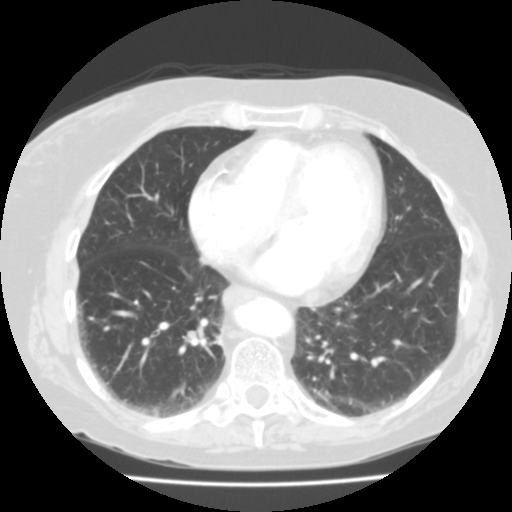
One axial slice (50 of 136, counting up from the lowest) of a chest CT acquired at 135 kVp with the FC03 kernel; the image is 330 mm wide and the slice is 2.00 mm thick.
Pulmonary nodule, outlined by one of the four readers. Box on this slice left=84, top=240, right=89, bottom=243, that reader's outline on this slice; longest diameter on this slice 3.8 mm. That reader's ratings, for the whole nodule: texture 1/5 (non-solid); margin 2/5; sphericity 5/5 (round); calcification absent; internal structure soft tissue; subtlety 1/5; malignancy likelihood 2/5. Scale key (1–5): texture non-solid→solid, margin indistinct→circumscribed, sphericity linear→round, subtlety extremely subtle→obvious, malignancy likelihood highly unlikely→highly suspicious of cancer. Box edges are in pixels from the top-left corner of the image.